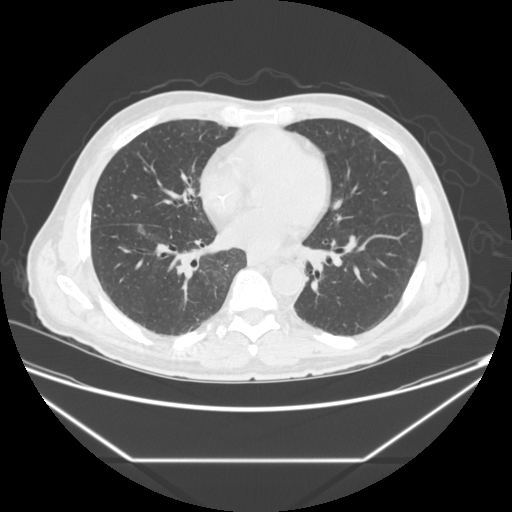
One axial slice (100 of 251, counting up from the lowest) of a chest CT acquired at 120 kVp with the STANDARD kernel; the image is 414 mm wide and the slice is 1.25 mm thick.
None of the four readers outlined a nodule of 3 mm or more on this slice.